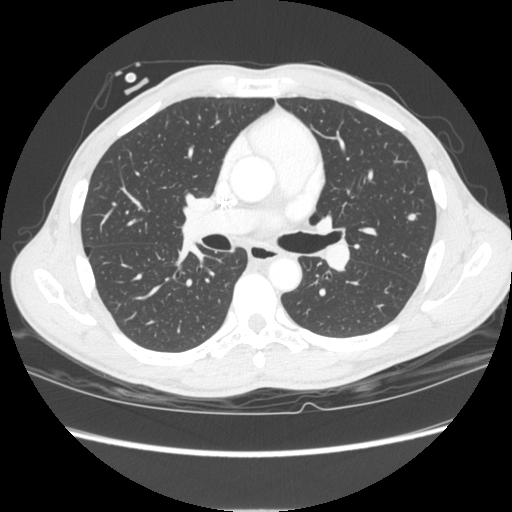
Axial chest CT slice 150 of 261 (counted from the lowest slice); 1.25 mm thick, image width 350 mm. Pulmonary nodule outlined by all four readers; box left=405, top=212, right=416, bottom=221 (the union of the readers' outlines on this slice); median longest diameter on this slice 6.3 mm (readers' outlines 5.9–7.8 mm). Ratings, median across the readers with their spread, for the whole nodule: texture 5/5 (solid), all four readers agreeing; margin 5/5 (circumscribed), all four readers agreeing; sphericity 4/5 at the median of four readers, spread 3/5 (ovoid) to 5/5 (round); calcification absent from all four readers; internal structure soft tissue, all four readers agreeing; median subtlety 3.5/5 (readers ranged 3–4); median malignancy likelihood 3/5 (readers ranged 2–4). Scale key (1–5): texture non-solid→solid, margin indistinct→circumscribed, sphericity linear→round, subtlety extremely subtle→obvious, malignancy likelihood highly unlikely→highly suspicious of cancer. Box edges are in pixels from the top-left corner of the image.
Scan settings: 120 kVp, STANDARD reconstruction kernel.